Axial chest CT slice 492 of 541 (counted from the lowest slice); tube voltage 120 kVp, convolution kernel STANDARD; slices 1.25 mm thick, image width 300 mm.
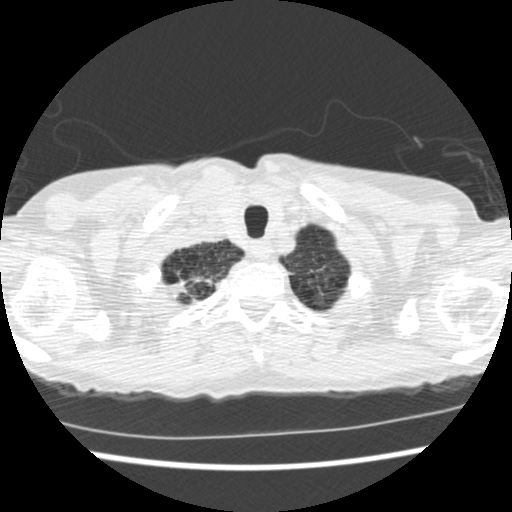
Pulmonary nodule, outlined by one of the four readers. Box on this slice left=167, top=279, right=193, bottom=297, that reader's outline on this slice; longest diameter on this slice 15.8 mm. That reader's ratings, for the whole nodule: texture 5/5 (solid); margin 1/5 (indistinct); sphericity 2/5; calcification absent; internal structure soft tissue; subtlety 4/5; malignancy likelihood 4/5. Scale key (1–5): texture non-solid→solid, margin indistinct→circumscribed, sphericity linear→round, subtlety extremely subtle→obvious, malignancy likelihood highly unlikely→highly suspicious of cancer. Box edges are in pixels from the top-left corner of the image.